Chest CT, axial plane, 130 kVp, kernel B31s. Slice 56/127 from the bottom of the scan; thickness 3.00 mm; image width 342 mm.
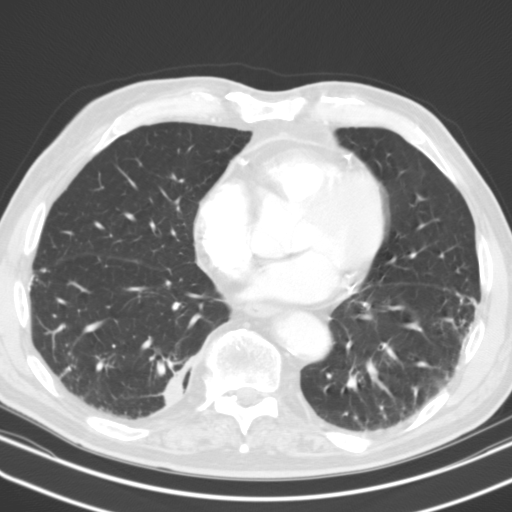
Pulmonary nodule at left=163, top=371, right=185, bottom=404 (box = the union of the readers' outlines on this slice), outlined by two of the four readers; longest diameter on this slice 24.9 mm on average over the two outlines (24.9 mm). Ratings, by the readers' most common answer with dissent counted, for the whole nodule: texture 5/5 (solid), both readers agreeing; margin 4/5, both readers agreeing; sphericity split among the readers: 2/5 (one), 3/5 (ovoid) (one); calcification absent, both readers agreeing; internal structure soft tissue, both readers agreeing; subtlety 5/5 from both readers; malignancy likelihood split among the readers: 2/5 (one), 3/5 (one). Scale key (1–5): texture non-solid→solid, margin indistinct→circumscribed, sphericity linear→round, subtlety extremely subtle→obvious, malignancy likelihood highly unlikely→highly suspicious of cancer. Box edges are in pixels from the top-left corner of the image.